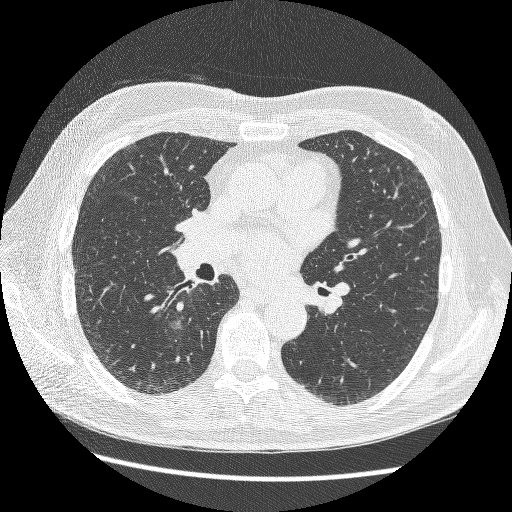
Axial chest CT slice 148 of 264 (counted from the lowest slice); 1.25 mm thick, image width 360 mm. Pulmonary nodule at left=170, top=320, right=181, bottom=329 (box = the union of the readers' outlines on this slice), outlined by two of the four readers; the two outlines give a longest diameter on this slice between 5.8 and 8.8 mm. Ratings across the readers, for the whole nodule: texture from 3/5 (part-solid) to 4/5 across the two readers; margin 2/5 from both readers; sphericity from 2/5 to 3/5 (ovoid) across the two readers; calcification absent, both readers agreeing; internal structure soft tissue, both readers agreeing; subtlety 2/5, both readers agreeing; malignancy likelihood 3/5 from both readers. Scale key (1–5): texture non-solid→solid, margin indistinct→circumscribed, sphericity linear→round, subtlety extremely subtle→obvious, malignancy likelihood highly unlikely→highly suspicious of cancer. Box edges are in pixels from the top-left corner of the image.
Acquired at 120 kVp and reconstructed with the BONE kernel.